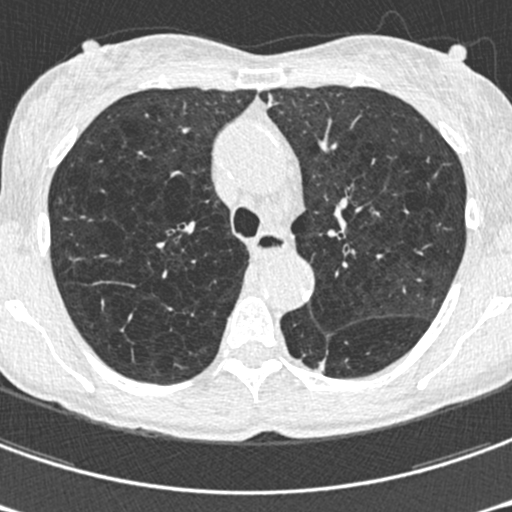
Chest CT, axial plane, 120 kVp, kernel B30f. Slice 436/633 from the bottom of the scan; thickness 0.60 mm; image width 277 mm.
Pulmonary nodule, outlined by one of the four readers. Box on this slice left=317, top=359, right=325, bottom=372, that reader's outline on this slice; longest diameter on this slice 7.3 mm. That reader's ratings, for the whole nodule: texture 5/5 (solid); margin 1/5 (indistinct); sphericity 2/5; calcification absent; internal structure soft tissue; subtlety 4/5; malignancy likelihood 3/5. Scale key (1–5): texture non-solid→solid, margin indistinct→circumscribed, sphericity linear→round, subtlety extremely subtle→obvious, malignancy likelihood highly unlikely→highly suspicious of cancer. Box edges are in pixels from the top-left corner of the image.